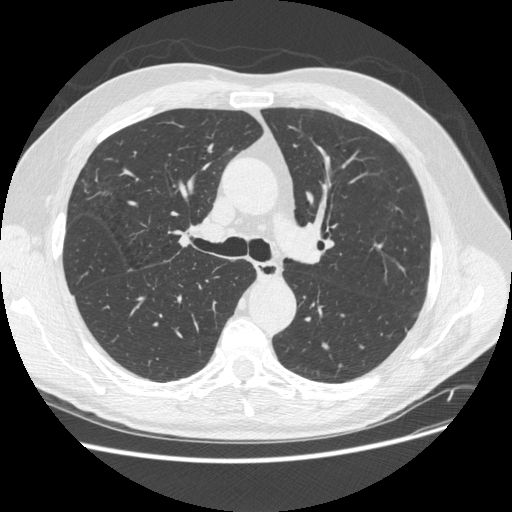
Chest CT, axial plane, 120 kVp, kernel STANDARD. Slice 343/513 from the bottom of the scan; thickness 1.25 mm; image width 380 mm.
None of the four readers outlined a nodule of 3 mm or more on this slice.